Axial slice 300 of 458 of a chest CT (slice 1 is the lowest), reconstructed with the STANDARD kernel at 120 kVp; 1.25 mm slice thickness and 320 mm image width.
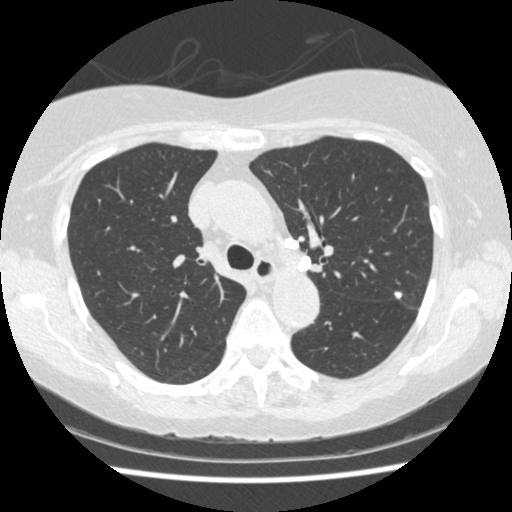
Three pulmonary nodules on this slice, listed from the image's left to its right. (1) Pulmonary nodule, outlined by one of the four readers. Box on this slice left=284, top=237, right=300, bottom=250, that reader's outline on this slice; longest diameter on this slice 10.1 mm. Ratings by that reader, for the whole nodule: texture 5/5 (solid); margin 5/5 (circumscribed); sphericity 4/5; calcification solid calcification; internal structure soft tissue; subtlety 4/5; malignancy likelihood 1/5. (2) Pulmonary nodule outlined by one of the four readers; box left=298, top=256, right=312, bottom=272 (that reader's outline on this slice); longest diameter on this slice 11.5 mm. That reader's ratings, for the whole nodule: texture 5/5 (solid); margin 5/5 (circumscribed); sphericity 5/5 (round); calcification solid calcification; internal structure soft tissue; subtlety 4/5; malignancy likelihood 1/5. (3) Pulmonary nodule at left=393, top=292, right=402, bottom=299 (box = the union of the readers' outlines on this slice), outlined by all four readers; longest diameter on this slice 4.9–5.8 mm across the four outlines. The readers' ratings, as ranges where they differ, for the whole nodule: texture from 4/5 to 5/5 (solid) across the four readers; margin from 4/5 to 5/5 (circumscribed) across the four readers; sphericity from 3/5 (ovoid) to 4/5 across the four readers; calcification: solid calcification (two), central calcification (one), absent (one); internal structure soft tissue from all four readers; subtlety 4–5/5 (the readers disagree); malignancy likelihood 1–3/5 (the readers disagree). Scale key (1–5): texture non-solid→solid, margin indistinct→circumscribed, sphericity linear→round, subtlety extremely subtle→obvious, malignancy likelihood highly unlikely→highly suspicious of cancer. Box edges are in pixels from the top-left corner of the image.